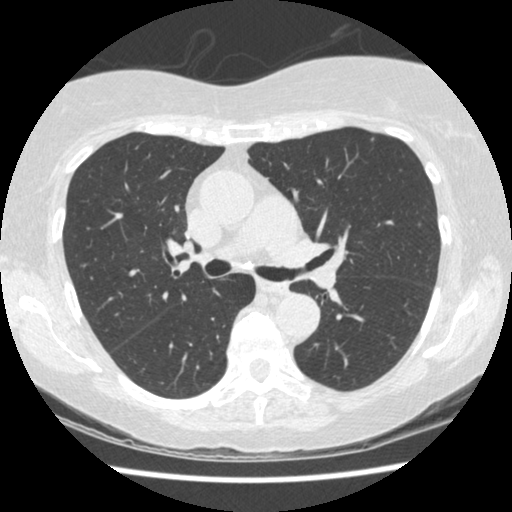
Axial chest CT slice 259 of 458 (counted from the lowest slice); tube voltage 120 kVp, convolution kernel STANDARD; slices 1.25 mm thick, image width 320 mm.
Pulmonary nodule outlined by two of the four readers; box left=371, top=137, right=375, bottom=142 (the union of the readers' outlines on this slice); longest diameter on this slice 3.4 mm on average over the two outlines (3.1–3.6 mm). The readers' prevailing ratings and who disagreed, for the whole nodule: texture 5/5 (solid) from both readers; margin 5/5 (circumscribed) from both readers; sphericity split among the readers: 4/5 (one), 5/5 (round) (one); calcification solid calcification from both readers; internal structure soft tissue from both readers; subtlety split among the readers: 4/5 (one), 5/5 (one); malignancy likelihood 1/5, both readers agreeing. Scale key (1–5): texture non-solid→solid, margin indistinct→circumscribed, sphericity linear→round, subtlety extremely subtle→obvious, malignancy likelihood highly unlikely→highly suspicious of cancer. Box edges are in pixels from the top-left corner of the image.